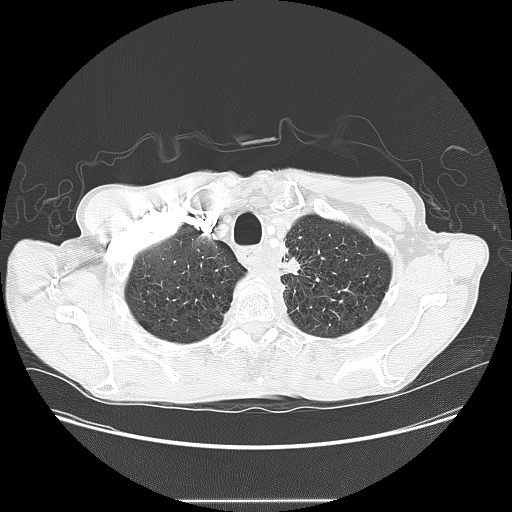
Axial chest CT slice 126 of 145 (counted from the lowest slice); tube voltage 120 kVp, convolution kernel LUNG; slices 2.50 mm thick, image width 400 mm.
Pulmonary nodule, outlined by one of the four readers. Box on this slice left=281, top=260, right=300, bottom=274, that reader's outline on this slice; longest diameter on this slice 15.0 mm. Ratings by that reader, for the whole nodule: texture 5/5 (solid); margin 2/5; sphericity 5/5 (round); calcification absent; internal structure soft tissue; subtlety 4/5; malignancy likelihood 5/5. Scale key (1–5): texture non-solid→solid, margin indistinct→circumscribed, sphericity linear→round, subtlety extremely subtle→obvious, malignancy likelihood highly unlikely→highly suspicious of cancer. Box edges are in pixels from the top-left corner of the image.